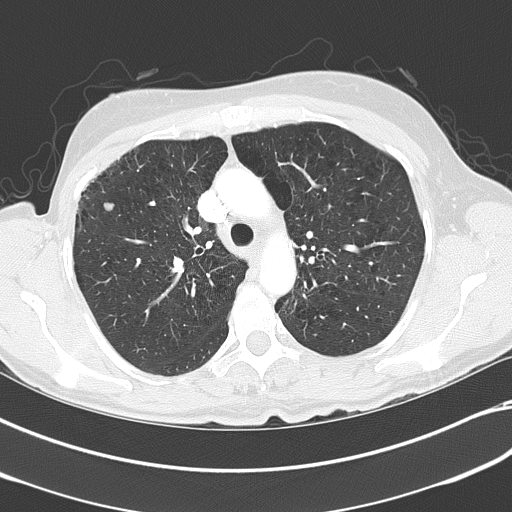
Axial chest CT slice 257 of 351 (counted from the lowest slice); 2.00 mm thick, image width 329 mm. Pulmonary nodule, outlined by all four readers. Box on this slice left=103, top=202, right=116, bottom=212, the union of the readers' outlines on this slice; the four outlines give a longest diameter on this slice between 7.0 and 8.4 mm. The readers' ratings, as ranges where they differ, for the whole nodule: texture from 1/5 (non-solid) to 5/5 (solid) across the four readers; margin 5/5 (circumscribed), all four readers agreeing; sphericity from 3/5 (ovoid) to 4/5 across the four readers; calcification absent, all four readers agreeing; internal structure soft tissue, all four readers agreeing; subtlety 5/5 from all four readers; malignancy likelihood 3–4/5 (the readers disagree). Scale key (1–5): texture non-solid→solid, margin indistinct→circumscribed, sphericity linear→round, subtlety extremely subtle→obvious, malignancy likelihood highly unlikely→highly suspicious of cancer. Box edges are in pixels from the top-left corner of the image.
Tube voltage 120 kVp; convolution kernel B70f.